Chest CT, axial plane, 120 kVp, kernel B30f. Slice 341/376 from the bottom of the scan; thickness 0.75 mm; image width 236 mm.
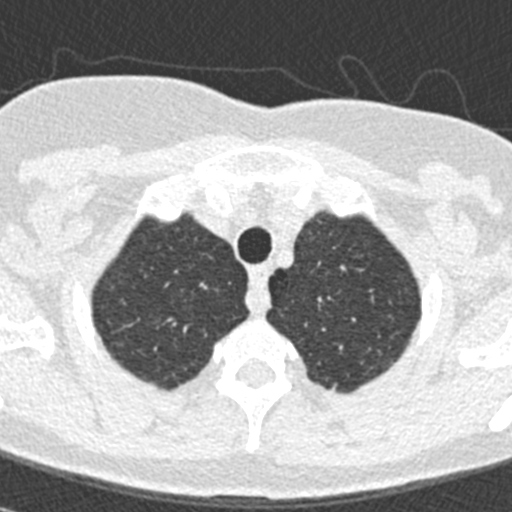
Pulmonary nodule at left=177, top=382, right=181, bottom=385 (box = that reader's outline on this slice), outlined by one of the four readers; longest diameter on this slice 2.3 mm. Ratings by that reader, for the whole nodule: texture 5/5 (solid); margin 4/5; sphericity 4/5; calcification absent; internal structure soft tissue; subtlety 5/5; malignancy likelihood 3/5. Scale key (1–5): texture non-solid→solid, margin indistinct→circumscribed, sphericity linear→round, subtlety extremely subtle→obvious, malignancy likelihood highly unlikely→highly suspicious of cancer. Box edges are in pixels from the top-left corner of the image.